Axial chest CT slice 151 of 278 (counted from the lowest slice); tube voltage 130 kVp, convolution kernel B40s; slices 3.00 mm thick, image width 500 mm.
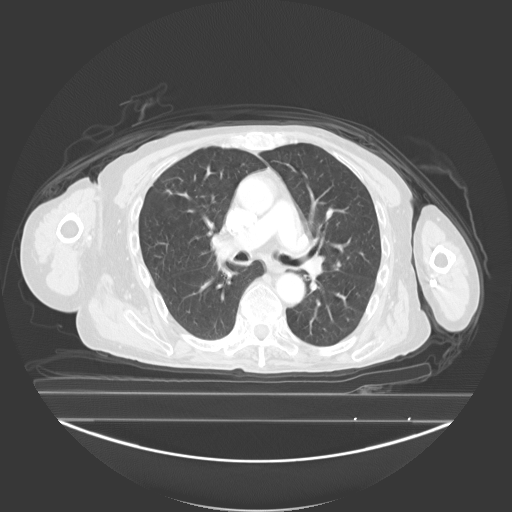
Pulmonary nodule at left=336, top=260, right=342, bottom=267 (box = the union of the readers' outlines on this slice), outlined by three of the four readers; longest diameter on this slice 6.4 mm on average over the three outlines (5.5–7.9 mm). Ratings, by the readers' most common answer with dissent counted, for the whole nodule: most readers (two of three) put texture at 5/5 (solid), others 4/5 (one); margin 4/5, all three readers agreeing; sphericity 5/5 (round) by two of three readers; the rest gave 4/5 (one); calcification absent from all three readers; internal structure soft tissue, all three readers agreeing; subtlety split among the readers: 3/5 (one), 4/5 (one), 5/5 (one); malignancy likelihood split among the readers: 2/5 (one), 3/5 (one), 4/5 (one). Scale key (1–5): texture non-solid→solid, margin indistinct→circumscribed, sphericity linear→round, subtlety extremely subtle→obvious, malignancy likelihood highly unlikely→highly suspicious of cancer. Box edges are in pixels from the top-left corner of the image.